Chest CT, axial plane, 120 kVp, kernel STANDARD. Slice 308/481 from the bottom of the scan; thickness 1.25 mm; image width 380 mm.
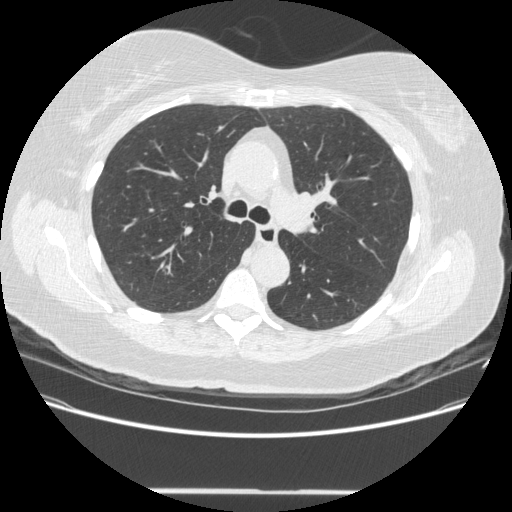
Pulmonary nodule outlined by three of the four readers, one of them on this slice; box left=164, top=266, right=169, bottom=274 (the one reader's outline on this slice); longest diameter on this slice 7.0 mm. Ratings, by the readers' most common answer with dissent counted, for the whole nodule: texture 4/5 from all three readers; most readers (two of three) put margin at 4/5, others 3/5 (one); most readers (two of three) put sphericity at 3/5 (ovoid), others 4/5 (one); calcification absent, all three readers agreeing; internal structure soft tissue from all three readers; most readers (two of three) put subtlety at 4/5, others 5/5 (one); most readers (two of three) put malignancy likelihood at 5/5, others 4/5 (one). Scale key (1–5): texture non-solid→solid, margin indistinct→circumscribed, sphericity linear→round, subtlety extremely subtle→obvious, malignancy likelihood highly unlikely→highly suspicious of cancer. Box edges are in pixels from the top-left corner of the image.